Chest CT, axial plane, 120 kVp, kernel B45f. Slice 165/347 from the bottom of the scan; thickness 1.00 mm; image width 320 mm.
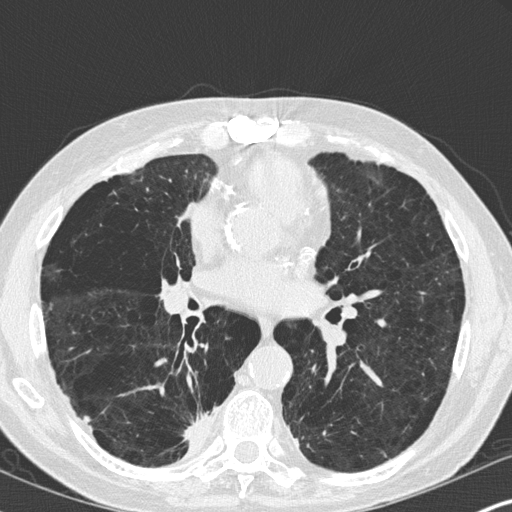
Pulmonary nodule at left=380, top=451, right=386, bottom=457 (box = the one reader's outline on this slice), outlined by all four readers, one of them on this slice; longest diameter on this slice 4.9 mm. Ratings, by the readers' most common answer with dissent counted, for the whole nodule: texture 5/5 (solid), all four readers agreeing; margin 4/5 by two of four readers; the rest gave 3/5 (one), 5/5 (circumscribed) (one); sphericity split among the readers: 2/5 (one), 3/5 (ovoid) (one), 4/5 (one), 5/5 (round) (one); calcification absent from all four readers; internal structure soft tissue from all four readers; subtlety split among the readers: 2/5 (one), 3/5 (one), 4/5 (one), 5/5 (one); malignancy likelihood 3/5 by two of four readers; the rest gave 2/5 (one), 4/5 (one). Scale key (1–5): texture non-solid→solid, margin indistinct→circumscribed, sphericity linear→round, subtlety extremely subtle→obvious, malignancy likelihood highly unlikely→highly suspicious of cancer. Box edges are in pixels from the top-left corner of the image.